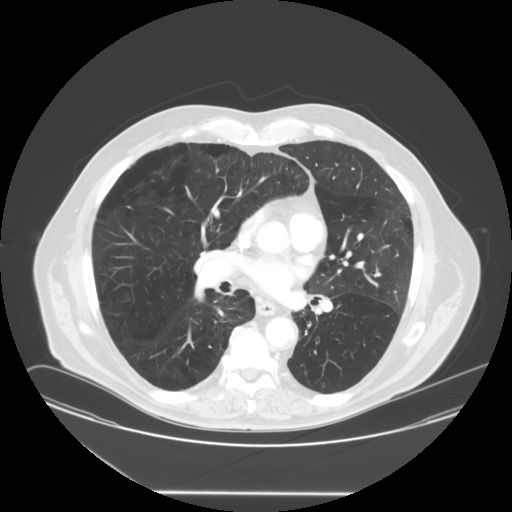
Axial chest CT slice 78 of 148 (counted from the lowest slice); 2.50 mm thick, image width 440 mm. This slice carries no reader outline of a nodule 3 mm or larger.
Tube voltage 120 kVp; convolution kernel STANDARD.